Axial slice 245 of 272 of a chest CT (slice 1 is the lowest), reconstructed with the STANDARD kernel at 120 kVp; 1.25 mm slice thickness and 380 mm image width.
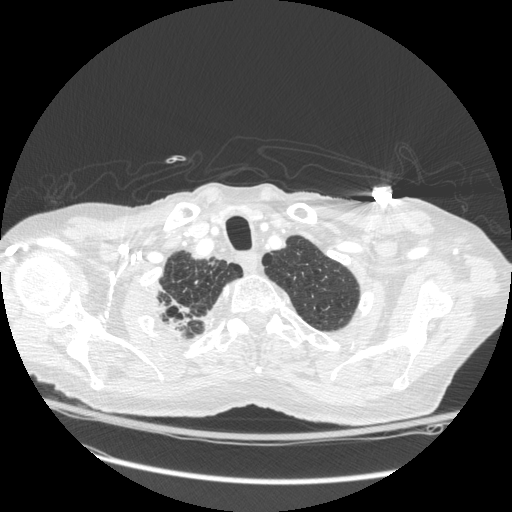
Pulmonary nodule at left=156, top=285, right=203, bottom=335 (box = the one reader's outline on this slice), outlined by all four readers, one of them on this slice; longest diameter on this slice 42.9 mm. Ratings across the readers, for the whole nodule: texture 5/5 (solid) from all four readers; margin from 3/5 to 5/5 (circumscribed) across the four readers; sphericity from 3/5 (ovoid) to 4/5 across the four readers; calcification absent from all four readers; internal structure soft tissue, all four readers agreeing; subtlety 5/5, all four readers agreeing; malignancy likelihood 4–5/5 (the readers disagree). Scale key (1–5): texture non-solid→solid, margin indistinct→circumscribed, sphericity linear→round, subtlety extremely subtle→obvious, malignancy likelihood highly unlikely→highly suspicious of cancer. Box edges are in pixels from the top-left corner of the image.